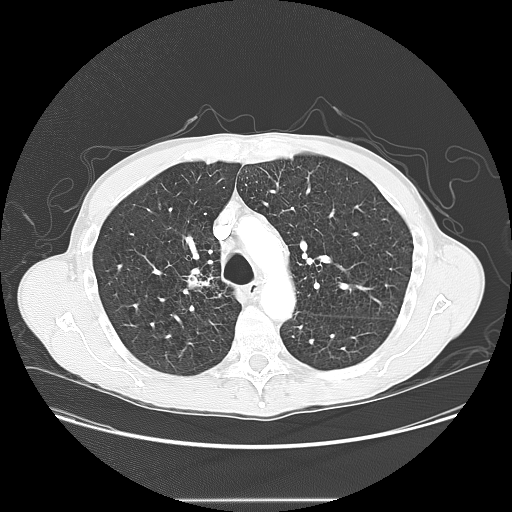
Chest CT, axial plane, 120 kVp, kernel LUNG. Slice 104/145 from the bottom of the scan; thickness 2.50 mm; image width 400 mm.
Pulmonary nodule at left=182, top=268, right=212, bottom=295 (box = the union of the readers' outlines on this slice), outlined by all four readers; longest diameter on this slice 16.1–25.2 mm across the four outlines. The readers' ratings, as ranges where they differ, for the whole nodule: texture from 4/5 to 5/5 (solid) across the four readers; margin from 2/5 to 4/5 across the four readers; sphericity from 3/5 (ovoid) to 5/5 (round) across the four readers; calcification absent, all four readers agreeing; internal structure soft tissue, all four readers agreeing; subtlety 5/5 from all four readers; malignancy likelihood rated between 4 and 5 out of 5 by the four readers. Scale key (1–5): texture non-solid→solid, margin indistinct→circumscribed, sphericity linear→round, subtlety extremely subtle→obvious, malignancy likelihood highly unlikely→highly suspicious of cancer. Box edges are in pixels from the top-left corner of the image.